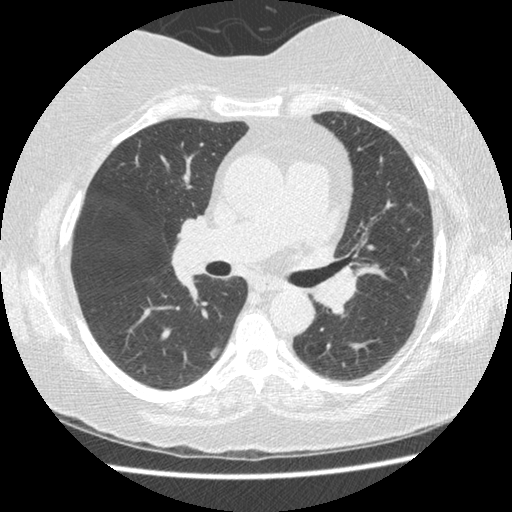
Axial chest CT slice 292 of 474 (counted from the lowest slice); tube voltage 120 kVp, convolution kernel STANDARD; slices 1.25 mm thick, image width 330 mm.
Pulmonary nodule outlined by three of the four readers; box left=210, top=347, right=219, bottom=359 (the union of the readers' outlines on this slice); the three outlines give a longest diameter on this slice between 6.9 and 9.3 mm. The readers' ratings, as ranges where they differ, for the whole nodule: texture from 2/5 to 5/5 (solid) across the three readers; margin from 2/5 to 5/5 (circumscribed) across the three readers; sphericity 3/5 (ovoid), all three readers agreeing; calcification absent from all three readers; internal structure soft tissue, all three readers agreeing; subtlety rated between 3 and 5 out of 5 by the three readers; malignancy likelihood 2–3/5 (the readers disagree). Scale key (1–5): texture non-solid→solid, margin indistinct→circumscribed, sphericity linear→round, subtlety extremely subtle→obvious, malignancy likelihood highly unlikely→highly suspicious of cancer. Box edges are in pixels from the top-left corner of the image.